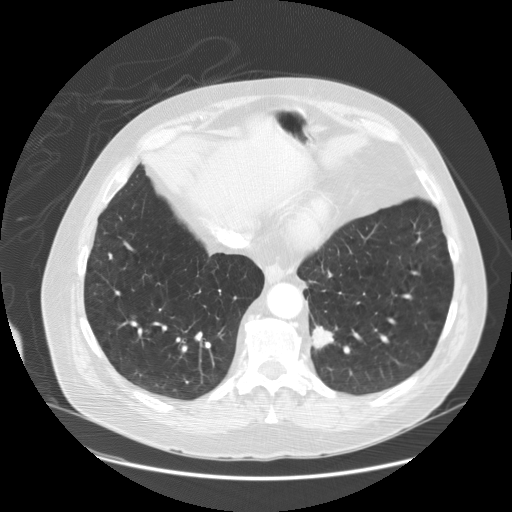
Axial slice 49 of 149 of a chest CT (slice 1 is the lowest), reconstructed with the STANDARD kernel at 120 kVp; 2.50 mm slice thickness and 420 mm image width.
Pulmonary nodule, outlined by all four readers. Box on this slice left=311, top=325, right=334, bottom=350, the union of the readers' outlines on this slice; longest diameter on this slice 20.5 mm on average over the four outlines (20.0–21.0 mm). Ratings, by the readers' most common answer with dissent counted, for the whole nodule: texture 5/5 (solid) by three of four readers; the rest gave 4/5 (one); margin 4/5 by two of four readers; the rest gave 3/5 (one), 5/5 (circumscribed) (one); sphericity 4/5 by two of four readers; the rest gave 3/5 (ovoid) (one), 5/5 (round) (one); calcification absent, all four readers agreeing; internal structure soft tissue from all four readers; most readers (three of four) put subtlety at 5/5, others 4/5 (one); malignancy likelihood 3/5 by two of four readers; the rest gave 4/5 (one), 5/5 (one). Scale key (1–5): texture non-solid→solid, margin indistinct→circumscribed, sphericity linear→round, subtlety extremely subtle→obvious, malignancy likelihood highly unlikely→highly suspicious of cancer. Box edges are in pixels from the top-left corner of the image.